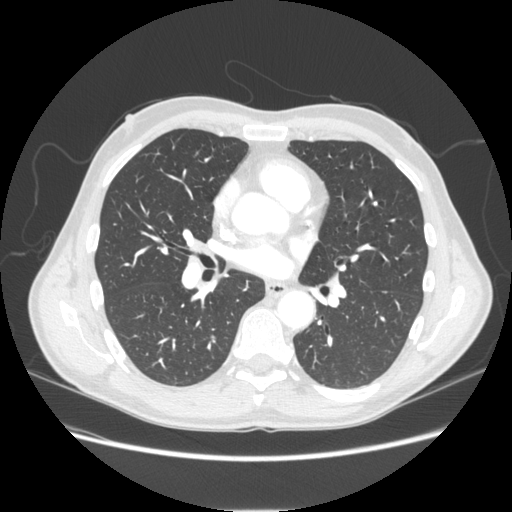
This is axial slice 124 of 253 (slice 1 is the lowest) of a chest CT; the image is 380 mm wide and the slice is 1.25 mm thick. Pulmonary nodule, outlined by all four readers, two of them on this slice. Box on this slice left=211, top=334, right=216, bottom=339, the union of the readers' outlines on this slice; the two outlines give a longest diameter on this slice between 3.7 and 4.8 mm. The readers' ratings, as ranges where they differ, for the whole nodule: texture 5/5 (solid) from all four readers; margin from 1/5 (indistinct) to 5/5 (circumscribed) across the four readers; sphericity from 4/5 to 5/5 (round) across the four readers; calcification absent, all four readers agreeing; internal structure soft tissue, all four readers agreeing; subtlety from 3/5 to 5/5 across the four readers; malignancy likelihood 2–4/5 (the readers disagree). Scale key (1–5): texture non-solid→solid, margin indistinct→circumscribed, sphericity linear→round, subtlety extremely subtle→obvious, malignancy likelihood highly unlikely→highly suspicious of cancer. Box edges are in pixels from the top-left corner of the image.
Tube voltage 120 kVp; convolution kernel STANDARD.